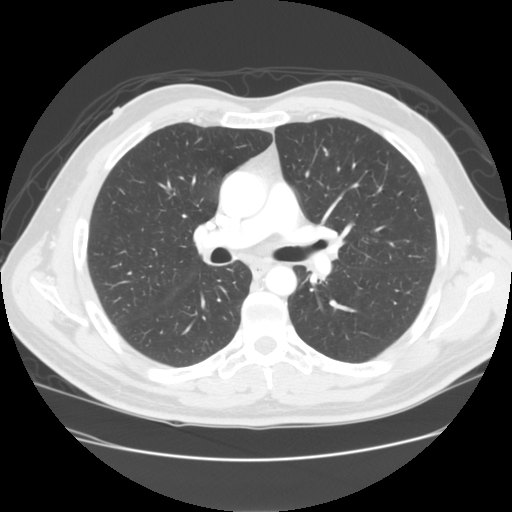
One axial slice (86 of 137, counting up from the lowest) of a chest CT acquired at 120 kVp with the STANDARD kernel; the image is 380 mm wide and the slice is 2.50 mm thick.
No nodule of 3 mm or larger was outlined by any of the four readers on this slice.